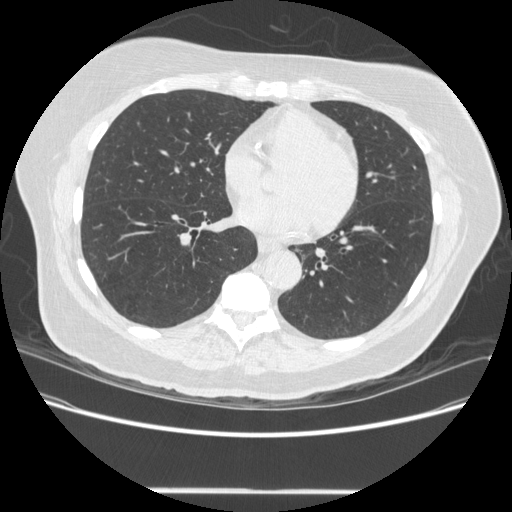
Slice 190/481 of a chest CT, counting up from the lowest; image width 380 mm, slice thickness 1.25 mm. Pulmonary nodule, outlined by two of the four readers. Box on this slice left=412, top=165, right=416, bottom=170, the union of the readers' outlines on this slice; median longest diameter on this slice 3.8 mm (readers' outlines 3.3–4.3 mm). Ratings, median across the readers with their spread, for the whole nodule: texture 5/5 (solid) from both readers; median margin 4.5/5 (readers ranged 4/5 to 5/5 (circumscribed)); median sphericity 4.5/5 (readers ranged 4/5 to 5/5 (round)); calcification split among the readers: solid calcification (one), absent (one); internal structure soft tissue, both readers agreeing; median subtlety 4/5 (readers ranged 3–5); malignancy likelihood 1.5/5 at the median of two readers, spread 1–2. Scale key (1–5): texture non-solid→solid, margin indistinct→circumscribed, sphericity linear→round, subtlety extremely subtle→obvious, malignancy likelihood highly unlikely→highly suspicious of cancer. Box edges are in pixels from the top-left corner of the image.
Scan settings: 120 kVp, STANDARD reconstruction kernel.